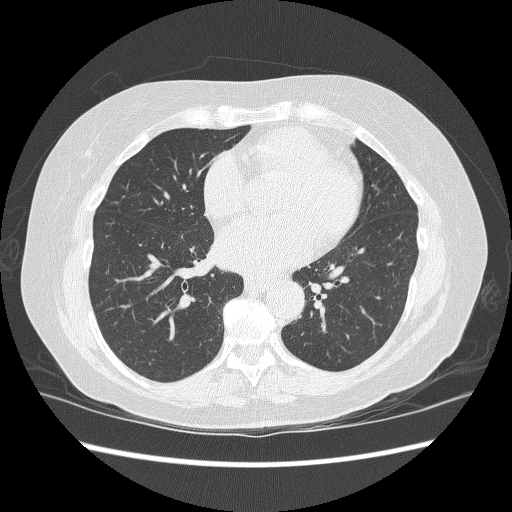
Slice 110/240 of a chest CT, counting up from the lowest; image width 360 mm, slice thickness 1.25 mm. The readers outlined no nodule of 3 mm or more on this slice.
Acquired at 120 kVp and reconstructed with the BONE kernel.